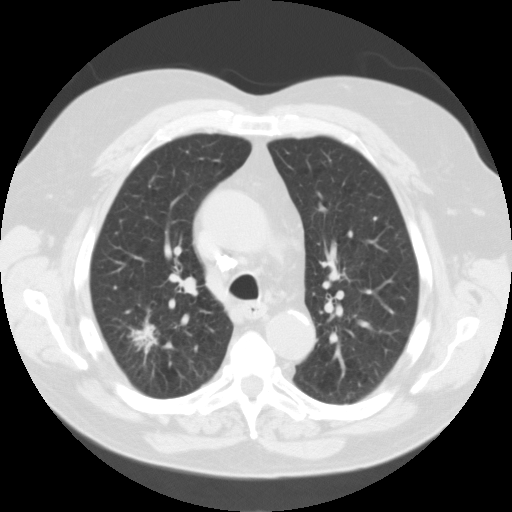
Axial slice 81 of 115 of a chest CT (slice 1 is the lowest), reconstructed with the FC01 kernel at 135 kVp; 3.00 mm slice thickness and 369 mm image width.
Pulmonary nodule at left=207, top=369, right=214, bottom=376 (box = the one reader's outline on this slice), outlined by two of the four readers, one of them on this slice; longest diameter on this slice 5.8 mm. Ratings across the readers, for the whole nodule: texture 4/5, both readers agreeing; margin from 3/5 to 4/5 across the two readers; sphericity from 3/5 (ovoid) to 4/5 across the two readers; calcification absent from both readers; internal structure soft tissue from both readers; subtlety from 2/5 to 5/5 across the two readers; malignancy likelihood 2–3/5 (the readers disagree). Scale key (1–5): texture non-solid→solid, margin indistinct→circumscribed, sphericity linear→round, subtlety extremely subtle→obvious, malignancy likelihood highly unlikely→highly suspicious of cancer. Box edges are in pixels from the top-left corner of the image.